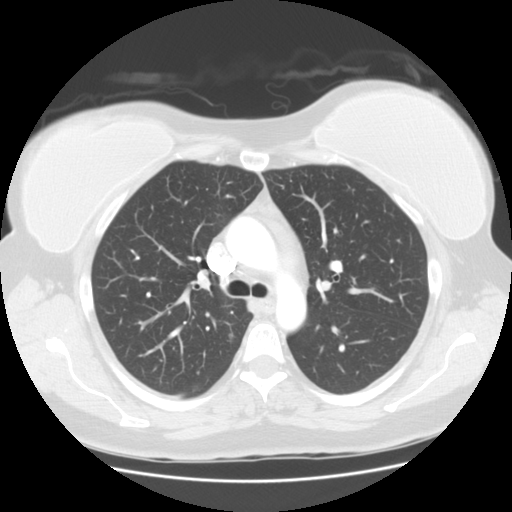
Axial chest CT slice 101 of 139 (counted from the lowest slice); tube voltage 120 kVp, convolution kernel STANDARD; slices 2.50 mm thick, image width 360 mm.
Pulmonary nodule at left=229, top=334, right=233, bottom=339 (box = that reader's outline on this slice), outlined by one of the four readers; longest diameter on this slice 4.1 mm. Ratings by that reader, for the whole nodule: texture 1/5 (non-solid); margin 1/5 (indistinct); sphericity 5/5 (round); calcification absent; internal structure soft tissue; subtlety 1/5; malignancy likelihood 3/5. Scale key (1–5): texture non-solid→solid, margin indistinct→circumscribed, sphericity linear→round, subtlety extremely subtle→obvious, malignancy likelihood highly unlikely→highly suspicious of cancer. Box edges are in pixels from the top-left corner of the image.